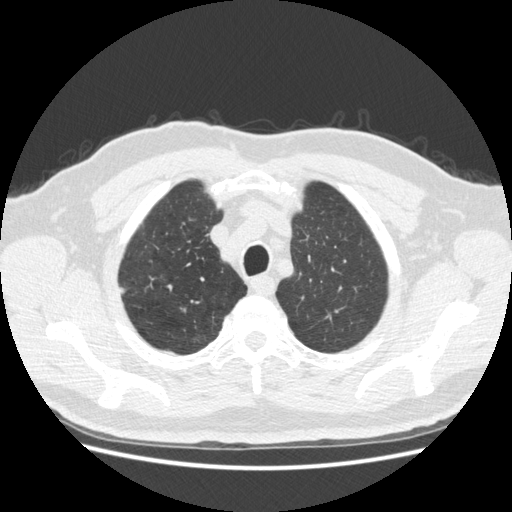
One axial slice (389 of 465, counting up from the lowest) of a chest CT acquired at 120 kVp with the STANDARD kernel; the image is 360 mm wide and the slice is 1.25 mm thick.
Pulmonary nodule outlined by all four readers; box left=118, top=287, right=129, bottom=295 (the union of the readers' outlines on this slice); the four outlines give a longest diameter on this slice between 4.7 and 6.6 mm. Ratings across the readers, for the whole nodule: texture 5/5 (solid), all four readers agreeing; margin from 4/5 to 5/5 (circumscribed) across the four readers; sphericity from 3/5 (ovoid) to 5/5 (round) across the four readers; calcification absent, all four readers agreeing; internal structure soft tissue, all four readers agreeing; subtlety 4–5/5 (the readers disagree); malignancy likelihood from 2/5 to 5/5 across the four readers. Scale key (1–5): texture non-solid→solid, margin indistinct→circumscribed, sphericity linear→round, subtlety extremely subtle→obvious, malignancy likelihood highly unlikely→highly suspicious of cancer. Box edges are in pixels from the top-left corner of the image.